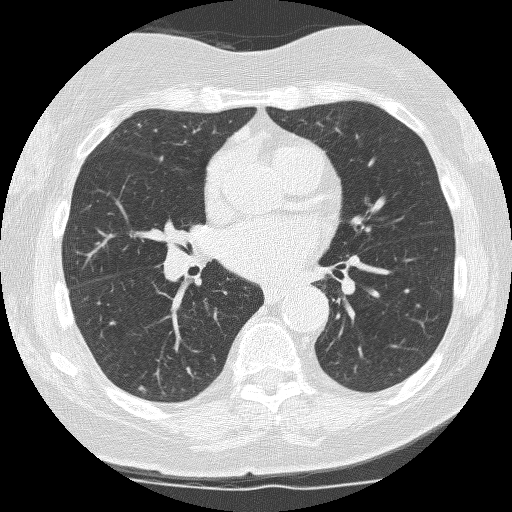
Axial chest CT slice 133 of 246 (counted from the lowest slice); tube voltage 120 kVp, convolution kernel BONE; slices 1.25 mm thick, image width 290 mm.
No nodule of 3 mm or larger was outlined by any of the four readers on this slice.